Axial chest CT slice 170 of 449 (counted from the lowest slice); tube voltage 120 kVp, convolution kernel STANDARD; slices 1.25 mm thick, image width 320 mm.
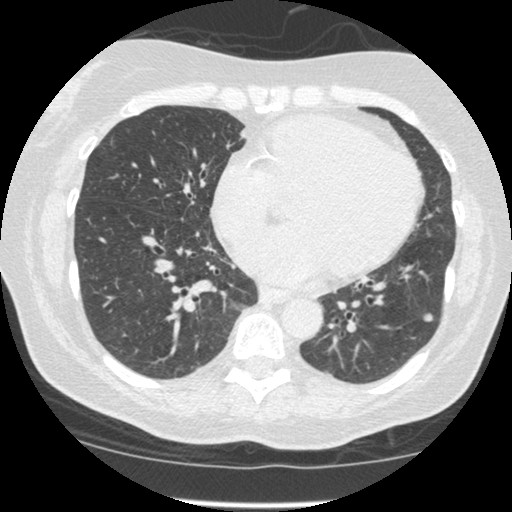
Pulmonary nodule at left=422, top=312, right=434, bottom=323 (box = the union of the readers' outlines on this slice), outlined by all four readers; longest diameter on this slice 7.5 mm on average over the four outlines (5.9–9.0 mm). The readers' prevailing ratings and who disagreed, for the whole nodule: texture 5/5 (solid) by two of four readers; the rest gave 1/5 (non-solid) (one), 4/5 (one); margin 4/5 by two of four readers; the rest gave 3/5 (one), 5/5 (circumscribed) (one); sphericity 5/5 (round) by two of four readers; the rest gave 3/5 (ovoid) (one), 4/5 (one); calcification absent, all four readers agreeing; internal structure soft tissue from all four readers; subtlety split among the readers: 3/5 (two), 4/5 (two); malignancy likelihood 3/5, all four readers agreeing. Scale key (1–5): texture non-solid→solid, margin indistinct→circumscribed, sphericity linear→round, subtlety extremely subtle→obvious, malignancy likelihood highly unlikely→highly suspicious of cancer. Box edges are in pixels from the top-left corner of the image.